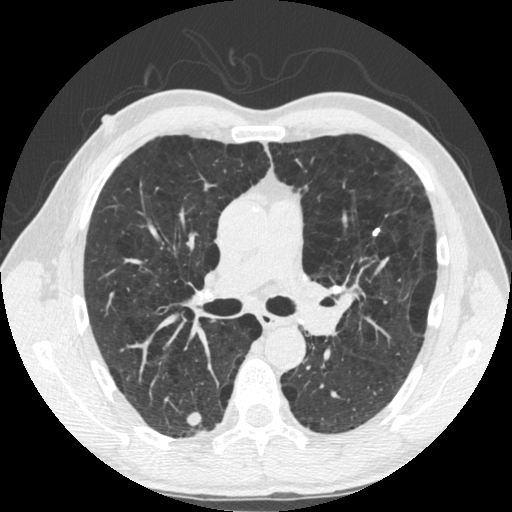
This is axial slice 317 of 535 (slice 1 is the lowest) of a chest CT; the image is 340 mm wide and the slice is 1.25 mm thick. Two pulmonary nodules are outlined on this slice; from the image's left to its right: (1) Pulmonary nodule at left=185, top=412, right=202, bottom=427 (box = the union of the readers' outlines on this slice), outlined by all four readers; median longest diameter on this slice 10.6 mm (readers' outlines 10.1–11.6 mm). Ratings, median across the readers with their spread, for the whole nodule: texture 5/5 (solid) from all four readers; margin 5/5 (circumscribed), all four readers agreeing; median sphericity 4.5/5 (readers ranged 3/5 (ovoid) to 5/5 (round)); calcification: absent (three), laminated calcification (one); internal structure soft tissue from all four readers; subtlety 5/5 from all four readers; median malignancy likelihood 2.5/5 (readers ranged 1–5). (2) Pulmonary nodule outlined by all four readers; box left=373, top=228, right=380, bottom=236 (the union of the readers' outlines on this slice); longest diameter on this slice 6.2 mm on average over the four outlines (5.7–6.6 mm). Ratings, by the readers' most common answer with dissent counted, for the whole nodule: texture 5/5 (solid), all four readers agreeing; margin 5/5 (circumscribed) from all four readers; sphericity split among the readers: 2/5 (two), 3/5 (ovoid) (two); calcification solid calcification from all four readers; internal structure soft tissue, all four readers agreeing; subtlety split among the readers: 4/5 (two), 5/5 (two); malignancy likelihood 1/5 from all four readers. Scale key (1–5): texture non-solid→solid, margin indistinct→circumscribed, sphericity linear→round, subtlety extremely subtle→obvious, malignancy likelihood highly unlikely→highly suspicious of cancer. Box edges are in pixels from the top-left corner of the image.
Scan settings: 120 kVp, STANDARD reconstruction kernel.